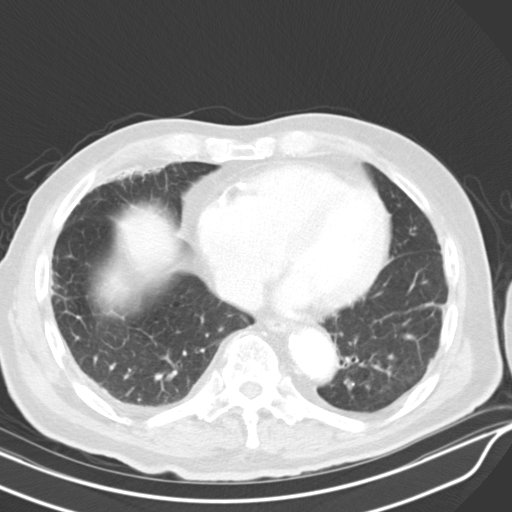
Axial chest CT slice 212 of 319 (counted from the lowest slice); tube voltage 130 kVp, convolution kernel B30s; slices 4.00 mm thick, image width 373 mm.
Pulmonary nodule, outlined by all four readers. Box on this slice left=344, top=379, right=354, bottom=391, the union of the readers' outlines on this slice; the four outlines give a longest diameter on this slice between 6.0 and 8.1 mm. Ratings across the readers, for the whole nodule: texture from 1/5 (non-solid) to 5/5 (solid) across the four readers; margin from 1/5 (indistinct) to 4/5 across the four readers; sphericity from 2/5 to 3/5 (ovoid) across the four readers; calcification absent, all four readers agreeing; internal structure soft tissue, all four readers agreeing; subtlety rated between 1 and 5 out of 5 by the four readers; malignancy likelihood rated between 2 and 3 out of 5 by the four readers. Scale key (1–5): texture non-solid→solid, margin indistinct→circumscribed, sphericity linear→round, subtlety extremely subtle→obvious, malignancy likelihood highly unlikely→highly suspicious of cancer. Box edges are in pixels from the top-left corner of the image.